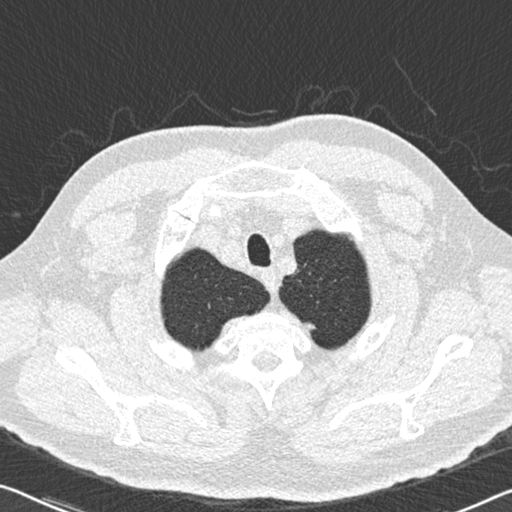
One axial slice (501 of 536, counting up from the lowest) of a chest CT acquired at 120 kVp with the B30f kernel; the image is 336 mm wide and the slice is 0.75 mm thick.
Pulmonary nodule, outlined by three of the four readers. Box on this slice left=306, top=322, right=316, bottom=331, the union of the readers' outlines on this slice; median longest diameter on this slice 6.5 mm (readers' outlines 4.7–8.0 mm). Median ratings and the readers' spread, for the whole nodule: texture 5/5 (solid) from all three readers; margin 3/5 at the median of three readers, spread 3/5 to 4/5; median sphericity 2/5 (readers ranged 2/5 to 3/5 (ovoid)); calcification absent from all three readers; internal structure soft tissue, all three readers agreeing; subtlety 3/5 at the median of three readers, spread 1–4; median malignancy likelihood 3/5 (readers ranged 2–3). Scale key (1–5): texture non-solid→solid, margin indistinct→circumscribed, sphericity linear→round, subtlety extremely subtle→obvious, malignancy likelihood highly unlikely→highly suspicious of cancer. Box edges are in pixels from the top-left corner of the image.